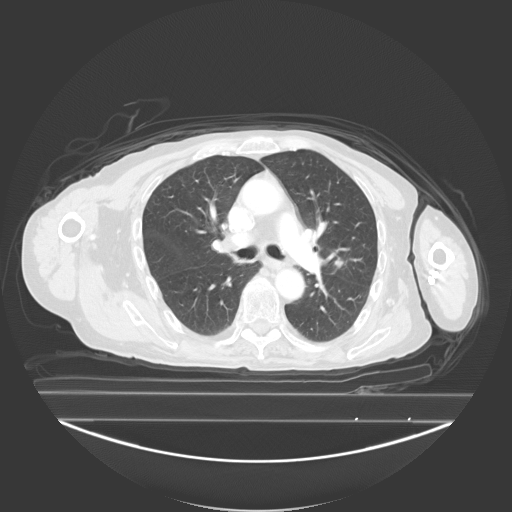
One axial slice (163 of 278, counting up from the lowest) of a chest CT acquired at 130 kVp with the B40s kernel; the image is 500 mm wide and the slice is 3.00 mm thick.
Pulmonary nodule, outlined by three of the four readers. Box on this slice left=334, top=257, right=344, bottom=268, the union of the readers' outlines on this slice; median longest diameter on this slice 10.2 mm (readers' outlines 10.1–10.9 mm). Median ratings and the readers' spread, for the whole nodule: median texture 5/5 (solid) (readers ranged 4/5 to 5/5 (solid)); margin 4/5, all three readers agreeing; median sphericity 5/5 (round) (readers ranged 4/5 to 5/5 (round)); calcification absent from all three readers; internal structure soft tissue, all three readers agreeing; subtlety 4/5 at the median of three readers, spread 3–5; malignancy likelihood 3/5 at the median of three readers, spread 2–4. Scale key (1–5): texture non-solid→solid, margin indistinct→circumscribed, sphericity linear→round, subtlety extremely subtle→obvious, malignancy likelihood highly unlikely→highly suspicious of cancer. Box edges are in pixels from the top-left corner of the image.